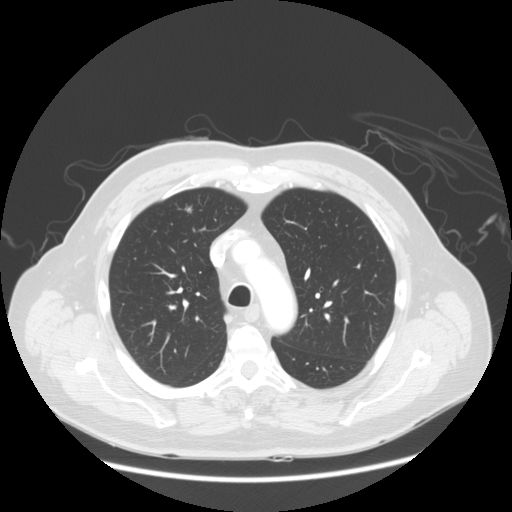
One axial slice (94 of 128, counting up from the lowest) of a chest CT acquired at 120 kVp with the STANDARD kernel; the image is 400 mm wide and the slice is 2.50 mm thick.
Pulmonary nodule at left=184, top=203, right=193, bottom=214 (box = the union of the readers' outlines on this slice), outlined by all four readers; median longest diameter on this slice 7.4 mm (readers' outlines 5.6–9.1 mm). Median ratings and the readers' spread, for the whole nodule: texture 5/5 (solid) from all four readers; margin 4/5, all four readers agreeing; median sphericity 4/5 (readers ranged 3/5 (ovoid) to 4/5); calcification absent, all four readers agreeing; internal structure soft tissue, all four readers agreeing; median subtlety 4/5 (readers ranged 4–5); malignancy likelihood 3/5 at the median of four readers, spread 3–4. Scale key (1–5): texture non-solid→solid, margin indistinct→circumscribed, sphericity linear→round, subtlety extremely subtle→obvious, malignancy likelihood highly unlikely→highly suspicious of cancer. Box edges are in pixels from the top-left corner of the image.